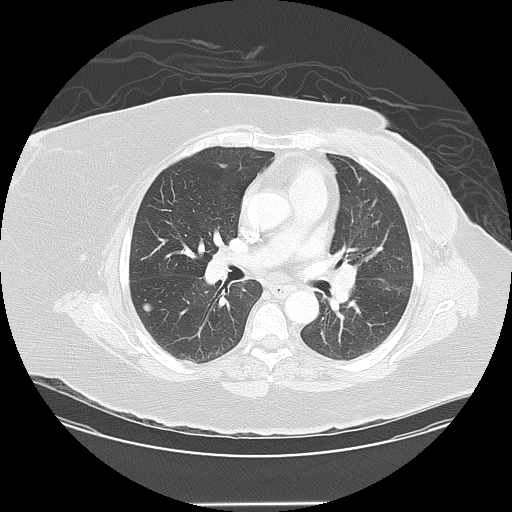
Axial chest CT slice 84 of 133 (counted from the lowest slice); tube voltage 120 kVp, convolution kernel LUNG; slices 2.50 mm thick, image width 440 mm.
Pulmonary nodule, outlined by all four readers. Box on this slice left=143, top=303, right=152, bottom=312, the union of the readers' outlines on this slice; longest diameter on this slice 8.0 mm on average over the four outlines (7.4–8.5 mm). Ratings, by the readers' most common answer with dissent counted, for the whole nodule: texture 5/5 (solid), all four readers agreeing; margin 5/5 (circumscribed) by three of four readers; the rest gave 4/5 (one); most readers (three of four) put sphericity at 4/5, others 3/5 (ovoid) (one); calcification absent from all four readers; internal structure soft tissue, all four readers agreeing; most readers (three of four) put subtlety at 5/5, others 4/5 (one); malignancy likelihood 2/5 by two of four readers; the rest gave 4/5 (one), 5/5 (one). Scale key (1–5): texture non-solid→solid, margin indistinct→circumscribed, sphericity linear→round, subtlety extremely subtle→obvious, malignancy likelihood highly unlikely→highly suspicious of cancer. Box edges are in pixels from the top-left corner of the image.